One axial slice (73 of 315, counting up from the lowest) of a chest CT acquired at 120 kVp with the B kernel; the image is 425 mm wide and the slice is 2.00 mm thick.
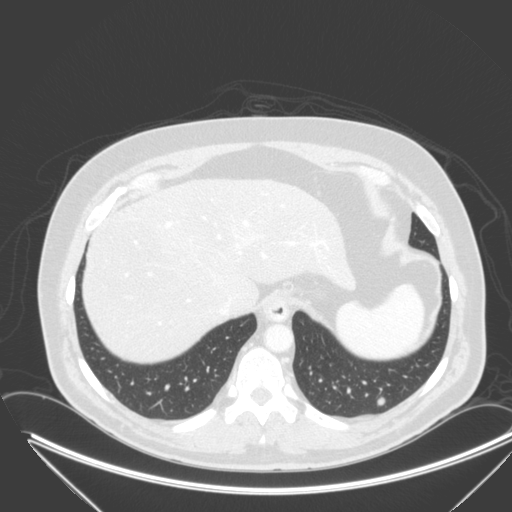
Pulmonary nodule outlined by all four readers; box left=376, top=397, right=386, bottom=406 (the union of the readers' outlines on this slice); longest diameter on this slice 7.7–9.7 mm across the four outlines. The readers' ratings, as ranges where they differ, for the whole nodule: texture 5/5 (solid), all four readers agreeing; margin from 4/5 to 5/5 (circumscribed) across the four readers; sphericity from 3/5 (ovoid) to 5/5 (round) across the four readers; calcification absent, all four readers agreeing; internal structure soft tissue, all four readers agreeing; subtlety 4–5/5 (the readers disagree); malignancy likelihood from 3/5 to 4/5 across the four readers. Scale key (1–5): texture non-solid→solid, margin indistinct→circumscribed, sphericity linear→round, subtlety extremely subtle→obvious, malignancy likelihood highly unlikely→highly suspicious of cancer. Box edges are in pixels from the top-left corner of the image.